Axial chest CT slice 58 of 128 (counted from the lowest slice); tube voltage 120 kVp, convolution kernel STANDARD; slices 2.50 mm thick, image width 400 mm.
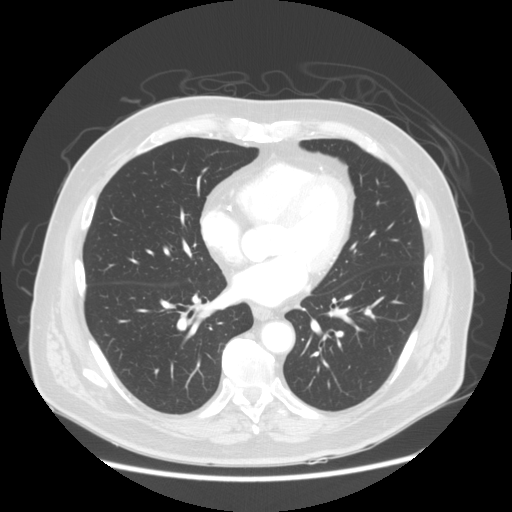
The readers outlined no nodule of 3 mm or more on this slice.